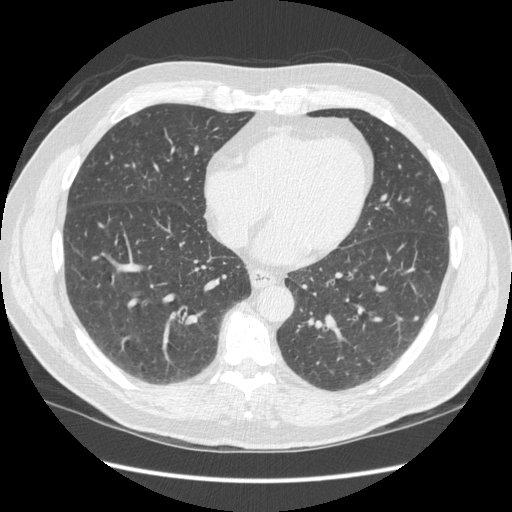
Chest CT, axial plane, 120 kVp, kernel STANDARD. Slice 170/449 from the bottom of the scan; thickness 1.25 mm; image width 380 mm.
Pulmonary nodule, outlined by one of the four readers. Box on this slice left=414, top=317, right=418, bottom=320, that reader's outline on this slice; longest diameter on this slice 3.7 mm. That reader's ratings, for the whole nodule: texture 5/5 (solid); margin 5/5 (circumscribed); sphericity 5/5 (round); calcification absent; internal structure soft tissue; subtlety 2/5; malignancy likelihood 2/5. Scale key (1–5): texture non-solid→solid, margin indistinct→circumscribed, sphericity linear→round, subtlety extremely subtle→obvious, malignancy likelihood highly unlikely→highly suspicious of cancer. Box edges are in pixels from the top-left corner of the image.